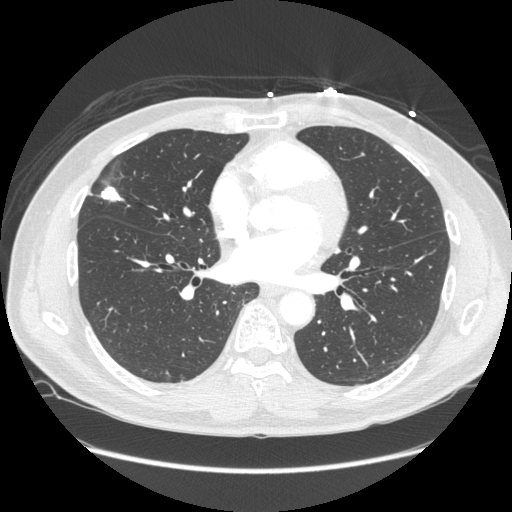
This is axial slice 112 of 261 (slice 1 is the lowest) of a chest CT; the image is 400 mm wide and the slice is 1.25 mm thick. Pulmonary nodule, outlined by all four readers. Box on this slice left=100, top=185, right=124, bottom=202, the union of the readers' outlines on this slice; longest diameter on this slice 17.9 mm on average over the four outlines (17.5–18.9 mm). Ratings, by the readers' most common answer with dissent counted, for the whole nodule: texture 5/5 (solid), all four readers agreeing; margin 5/5 (circumscribed) by three of four readers; the rest gave 4/5 (one); sphericity 3/5 (ovoid) by two of four readers; the rest gave 4/5 (one), 5/5 (round) (one); calcification solid calcification by three of four readers, absent (one); internal structure soft tissue, all four readers agreeing; subtlety 5/5, all four readers agreeing; most readers (three of four) put malignancy likelihood at 1/5, others 4/5 (one). Scale key (1–5): texture non-solid→solid, margin indistinct→circumscribed, sphericity linear→round, subtlety extremely subtle→obvious, malignancy likelihood highly unlikely→highly suspicious of cancer. Box edges are in pixels from the top-left corner of the image.
Acquired at 120 kVp and reconstructed with the STANDARD kernel.